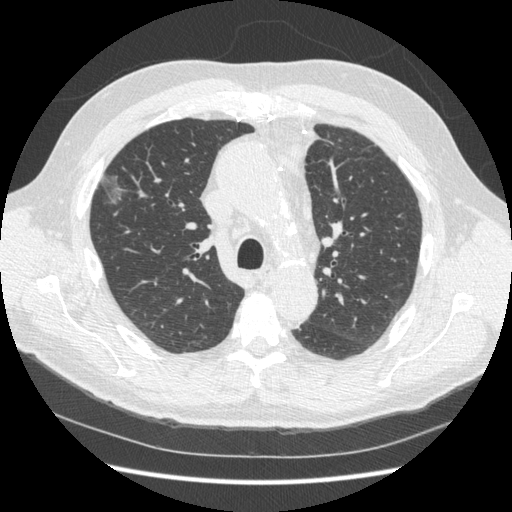
Chest CT, axial plane, 120 kVp, kernel STANDARD. Slice 236/369 from the bottom of the scan; thickness 1.25 mm; image width 360 mm.
Pulmonary nodule outlined by one of the four readers; box left=101, top=173, right=123, bottom=206 (that reader's outline on this slice); longest diameter on this slice 24.0 mm. That reader's ratings, for the whole nodule: texture 1/5 (non-solid); margin 1/5 (indistinct); sphericity 3/5 (ovoid); calcification absent; internal structure soft tissue; subtlety 3/5; malignancy likelihood 3/5. Scale key (1–5): texture non-solid→solid, margin indistinct→circumscribed, sphericity linear→round, subtlety extremely subtle→obvious, malignancy likelihood highly unlikely→highly suspicious of cancer. Box edges are in pixels from the top-left corner of the image.